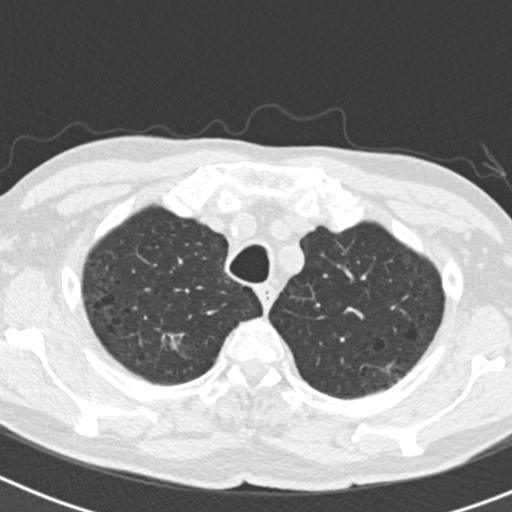
Chest CT, axial plane, 120 kVp, kernel B30f. Slice 156/186 from the bottom of the scan; thickness 2.00 mm; image width 300 mm.
Pulmonary nodule, outlined by one of the four readers. Box on this slice left=170, top=339, right=178, bottom=348, that reader's outline on this slice; longest diameter on this slice 6.3 mm. That reader's ratings, for the whole nodule: texture 3/5 (part-solid); margin 2/5; sphericity 4/5; calcification absent; internal structure soft tissue; subtlety 4/5; malignancy likelihood 3/5. Scale key (1–5): texture non-solid→solid, margin indistinct→circumscribed, sphericity linear→round, subtlety extremely subtle→obvious, malignancy likelihood highly unlikely→highly suspicious of cancer. Box edges are in pixels from the top-left corner of the image.